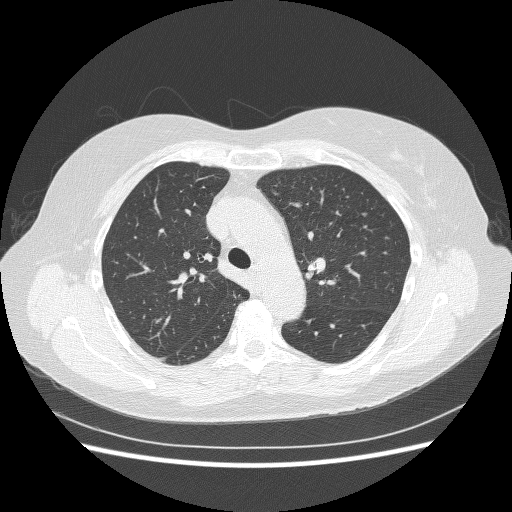
Chest CT, axial plane, 120 kVp, kernel BONE. Slice 176/240 from the bottom of the scan; thickness 1.25 mm; image width 360 mm.
Pulmonary nodule outlined by two of the four readers; box left=361, top=212, right=368, bottom=217 (the union of the readers' outlines on this slice); longest diameter on this slice 4.5 mm on average over the two outlines (4.0–5.1 mm). The readers' prevailing ratings and who disagreed, for the whole nodule: texture 5/5 (solid), both readers agreeing; margin 4/5, both readers agreeing; sphericity split among the readers: 2/5 (one), 3/5 (ovoid) (one); calcification absent, both readers agreeing; internal structure soft tissue, both readers agreeing; subtlety split among the readers: 1/5 (one), 2/5 (one); malignancy likelihood split among the readers: 2/5 (one), 3/5 (one). Scale key (1–5): texture non-solid→solid, margin indistinct→circumscribed, sphericity linear→round, subtlety extremely subtle→obvious, malignancy likelihood highly unlikely→highly suspicious of cancer. Box edges are in pixels from the top-left corner of the image.